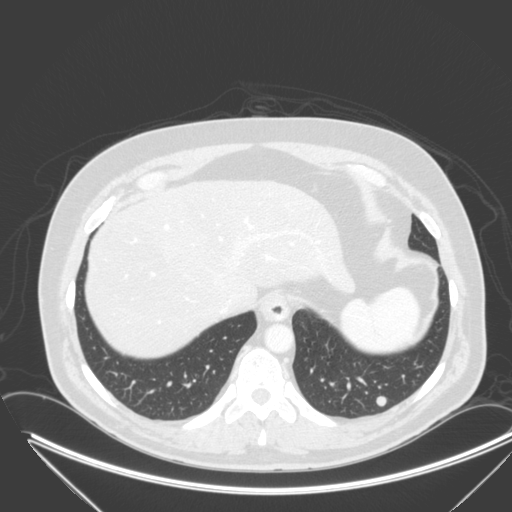
Axial chest CT slice 76 of 315 (counted from the lowest slice); 2.00 mm thick, image width 425 mm. Pulmonary nodule at left=375, top=395, right=387, bottom=407 (box = the union of the readers' outlines on this slice), outlined by all four readers; longest diameter on this slice 9.7–10.8 mm across the four outlines. Ratings across the readers, for the whole nodule: texture 5/5 (solid), all four readers agreeing; margin from 4/5 to 5/5 (circumscribed) across the four readers; sphericity from 3/5 (ovoid) to 5/5 (round) across the four readers; calcification absent from all four readers; internal structure soft tissue, all four readers agreeing; subtlety rated between 4 and 5 out of 5 by the four readers; malignancy likelihood 3–4/5 (the readers disagree). Scale key (1–5): texture non-solid→solid, margin indistinct→circumscribed, sphericity linear→round, subtlety extremely subtle→obvious, malignancy likelihood highly unlikely→highly suspicious of cancer. Box edges are in pixels from the top-left corner of the image.
Tube voltage 120 kVp; convolution kernel B.